Axial slice 45 of 280 of a chest CT (slice 1 is the lowest), reconstructed with the D kernel at 120 kVp; 1.00 mm slice thickness and 289 mm image width.
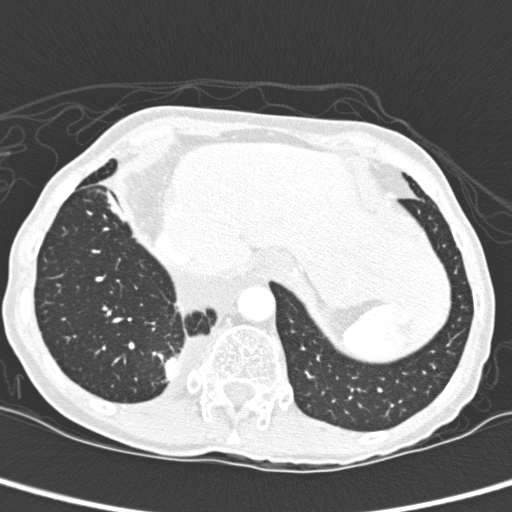
Pulmonary nodule at left=164, top=357, right=180, bottom=381 (box = the union of the readers' outlines on this slice), outlined by two of the four readers; longest diameter on this slice 13.4–14.5 mm across the two outlines. The readers' ratings, as ranges where they differ, for the whole nodule: texture 5/5 (solid) from both readers; margin 4/5, both readers agreeing; sphericity 3/5 (ovoid), both readers agreeing; calcification absent from both readers; internal structure soft tissue from both readers; subtlety 5/5 from both readers; malignancy likelihood rated between 2 and 3 out of 5 by the two readers. Scale key (1–5): texture non-solid→solid, margin indistinct→circumscribed, sphericity linear→round, subtlety extremely subtle→obvious, malignancy likelihood highly unlikely→highly suspicious of cancer. Box edges are in pixels from the top-left corner of the image.